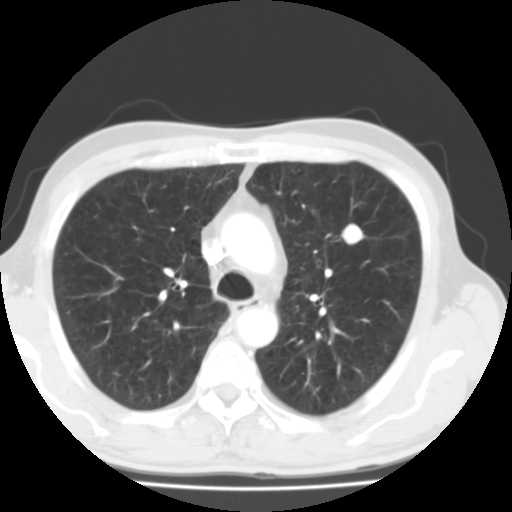
Axial chest CT slice 82 of 119 (counted from the lowest slice); 3.00 mm thick, image width 328 mm. Pulmonary nodule outlined by all four readers; box left=341, top=223, right=365, bottom=246 (the union of the readers' outlines on this slice); the four outlines give a longest diameter on this slice between 14.8 and 15.6 mm. Ratings across the readers, for the whole nodule: texture 5/5 (solid), all four readers agreeing; margin from 4/5 to 5/5 (circumscribed) across the four readers; sphericity from 3/5 (ovoid) to 5/5 (round) across the four readers; calcification: absent (three), central calcification (one); internal structure soft tissue from all four readers; subtlety rated between 4 and 5 out of 5 by the four readers; malignancy likelihood rated between 1 and 5 out of 5 by the four readers. Scale key (1–5): texture non-solid→solid, margin indistinct→circumscribed, sphericity linear→round, subtlety extremely subtle→obvious, malignancy likelihood highly unlikely→highly suspicious of cancer. Box edges are in pixels from the top-left corner of the image.
Acquired at 135 kVp and reconstructed with the FC01 kernel.